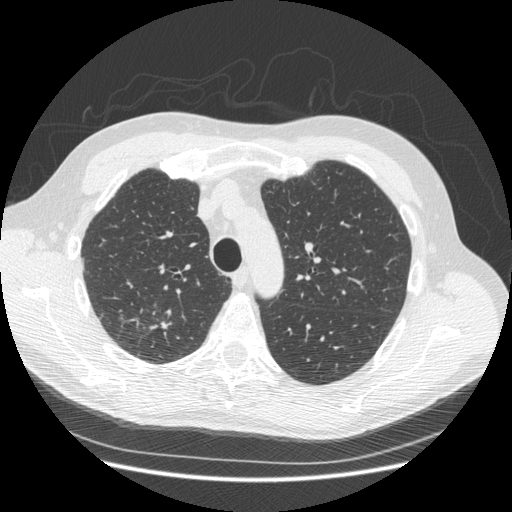
Axial chest CT slice 363 of 493 (counted from the lowest slice); 1.25 mm thick, image width 380 mm. Pulmonary nodule at left=161, top=322, right=166, bottom=329 (box = the one reader's outline on this slice), outlined by three of the four readers, one of them on this slice; longest diameter on this slice 6.4 mm. Ratings, by the readers' most common answer with dissent counted, for the whole nodule: texture 4/5 by two of three readers; the rest gave 5/5 (solid) (one); margin 3/5 from all three readers; most readers (two of three) put sphericity at 2/5, others 4/5 (one); calcification absent, all three readers agreeing; internal structure soft tissue, all three readers agreeing; subtlety split among the readers: 2/5 (one), 3/5 (one), 5/5 (one); most readers (two of three) put malignancy likelihood at 4/5, others 2/5 (one). Scale key (1–5): texture non-solid→solid, margin indistinct→circumscribed, sphericity linear→round, subtlety extremely subtle→obvious, malignancy likelihood highly unlikely→highly suspicious of cancer. Box edges are in pixels from the top-left corner of the image.
Tube voltage 120 kVp; convolution kernel STANDARD.